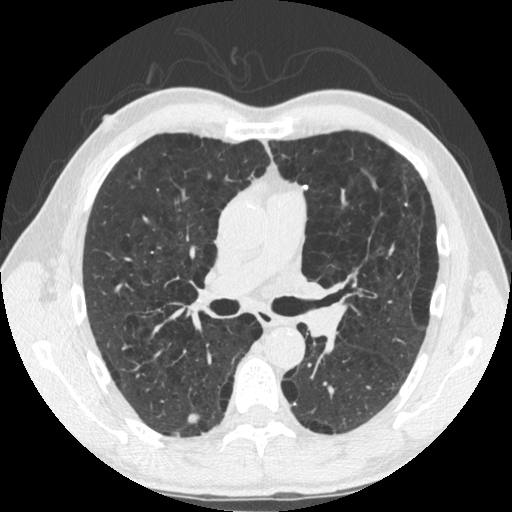
One axial slice (311 of 535, counting up from the lowest) of a chest CT acquired at 120 kVp with the STANDARD kernel; the image is 340 mm wide and the slice is 1.25 mm thick.
Two pulmonary nodules on this slice, listed from the image's left to its right. (1) Pulmonary nodule at left=186, top=413, right=200, bottom=424 (box = the union of the readers' outlines on this slice), outlined by all four readers; median longest diameter on this slice 8.3 mm (readers' outlines 7.8–10.1 mm). Ratings, median across the readers with their spread, for the whole nodule: texture 5/5 (solid) from all four readers; margin 5/5 (circumscribed) from all four readers; median sphericity 4.5/5 (readers ranged 3/5 (ovoid) to 5/5 (round)); calcification: absent (three), laminated calcification (one); internal structure soft tissue, all four readers agreeing; subtlety 5/5 from all four readers; malignancy likelihood 2.5/5 at the median of four readers, spread 1–5. (2) Pulmonary nodule outlined by two of the four readers; box left=303, top=185, right=308, bottom=189 (the union of the readers' outlines on this slice); the two outlines give a longest diameter on this slice between 3.6 and 3.9 mm. The readers' ratings, as ranges where they differ, for the whole nodule: texture 5/5 (solid), both readers agreeing; margin 5/5 (circumscribed) from both readers; sphericity from 4/5 to 5/5 (round) across the two readers; calcification solid calcification from both readers; internal structure soft tissue, both readers agreeing; subtlety 4/5 from both readers; malignancy likelihood 1/5 from both readers. Scale key (1–5): texture non-solid→solid, margin indistinct→circumscribed, sphericity linear→round, subtlety extremely subtle→obvious, malignancy likelihood highly unlikely→highly suspicious of cancer. Box edges are in pixels from the top-left corner of the image.